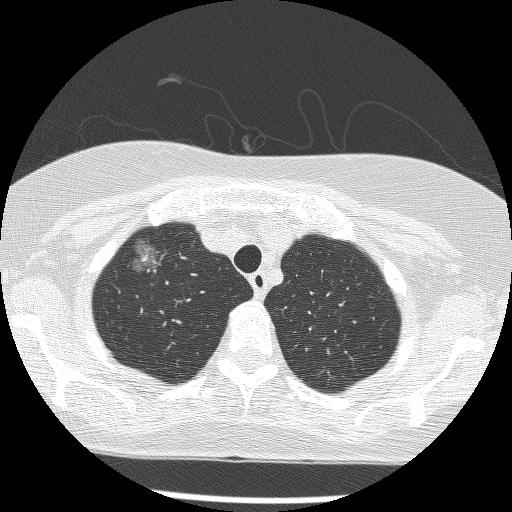
Chest CT, axial plane, 120 kVp, kernel BONE. Slice 206/241 from the bottom of the scan; thickness 1.25 mm; image width 300 mm.
Pulmonary nodule outlined by all four readers; box left=130, top=238, right=162, bottom=274 (the union of the readers' outlines on this slice); the four outlines give a longest diameter on this slice between 18.9 and 23.6 mm. The readers' ratings, as ranges where they differ, for the whole nodule: texture from 1/5 (non-solid) to 2/5 across the four readers; margin from 2/5 to 3/5 across the four readers; sphericity from 2/5 to 4/5 across the four readers; calcification absent from all four readers; internal structure soft tissue from all four readers; subtlety from 4/5 to 5/5 across the four readers; malignancy likelihood rated between 3 and 5 out of 5 by the four readers. Scale key (1–5): texture non-solid→solid, margin indistinct→circumscribed, sphericity linear→round, subtlety extremely subtle→obvious, malignancy likelihood highly unlikely→highly suspicious of cancer. Box edges are in pixels from the top-left corner of the image.